One axial slice (125 of 139, counting up from the lowest) of a chest CT acquired at 120 kVp with the STANDARD kernel; the image is 360 mm wide and the slice is 2.50 mm thick.
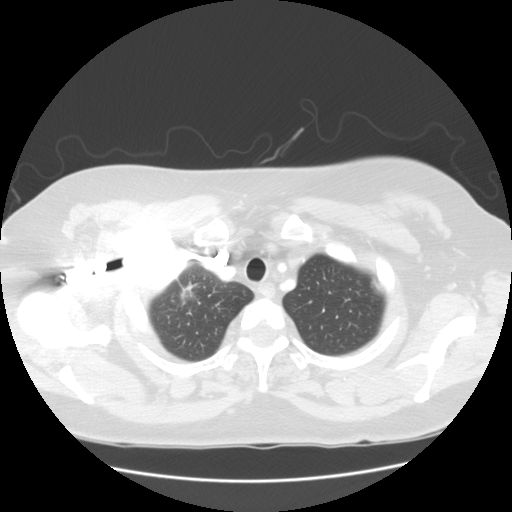
Pulmonary nodule outlined by two of the four readers, one of them on this slice; box left=370, top=280, right=384, bottom=296 (the one reader's outline on this slice); longest diameter on this slice 13.7 mm. Ratings, median across the readers with their spread, for the whole nodule: texture 2.5/5 at the median of two readers, spread 1/5 (non-solid) to 4/5; margin 2.5/5 at the median of two readers, spread 1/5 (indistinct) to 4/5; sphericity 4.5/5 at the median of two readers, spread 4/5 to 5/5 (round); calcification absent, both readers agreeing; internal structure soft tissue, both readers agreeing; median subtlety 3.5/5 (readers ranged 2–5); malignancy likelihood 3/5 from both readers. Scale key (1–5): texture non-solid→solid, margin indistinct→circumscribed, sphericity linear→round, subtlety extremely subtle→obvious, malignancy likelihood highly unlikely→highly suspicious of cancer. Box edges are in pixels from the top-left corner of the image.